One axial slice (43 of 121, counting up from the lowest) of a chest CT acquired at 120 kVp with the B31f kernel; the image is 345 mm wide and the slice is 3.00 mm thick.
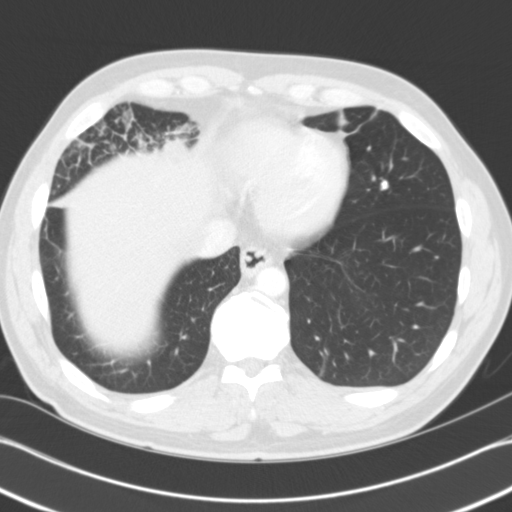
Pulmonary nodule outlined by all four readers; box left=380, top=180, right=389, bottom=190 (the union of the readers' outlines on this slice); longest diameter on this slice 7.2 mm on average over the four outlines (5.8–8.2 mm). Ratings, by the readers' most common answer with dissent counted, for the whole nodule: texture 5/5 (solid), all four readers agreeing; margin 5/5 (circumscribed), all four readers agreeing; sphericity split among the readers: 4/5 (two), 5/5 (round) (two); calcification solid calcification from all four readers; internal structure soft tissue from all four readers; subtlety 5/5, all four readers agreeing; malignancy likelihood 1/5 from all four readers. Scale key (1–5): texture non-solid→solid, margin indistinct→circumscribed, sphericity linear→round, subtlety extremely subtle→obvious, malignancy likelihood highly unlikely→highly suspicious of cancer. Box edges are in pixels from the top-left corner of the image.